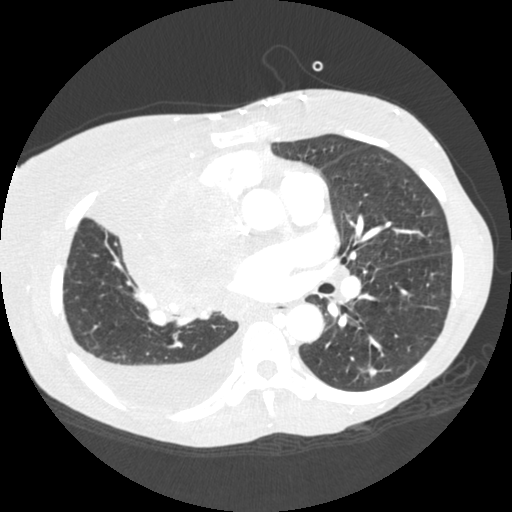
Axial slice 122 of 238 of a chest CT (slice 1 is the lowest), reconstructed with the STANDARD kernel at 120 kVp; 1.25 mm slice thickness and 320 mm image width.
Pulmonary nodule at left=366, top=364, right=378, bottom=377 (box = the union of the readers' outlines on this slice), outlined by all four readers; longest diameter on this slice 6.6 mm on average over the four outlines (5.3–8.5 mm). Ratings, by the readers' most common answer with dissent counted, for the whole nodule: texture 5/5 (solid) from all four readers; margin 4/5, all four readers agreeing; sphericity split among the readers: 4/5 (two), 5/5 (round) (two); calcification absent from all four readers; internal structure soft tissue, all four readers agreeing; subtlety split among the readers: 4/5 (two), 5/5 (two); malignancy likelihood 4/5 by two of four readers; the rest gave 3/5 (one), 5/5 (one). Scale key (1–5): texture non-solid→solid, margin indistinct→circumscribed, sphericity linear→round, subtlety extremely subtle→obvious, malignancy likelihood highly unlikely→highly suspicious of cancer. Box edges are in pixels from the top-left corner of the image.